Axial chest CT slice 57 of 230 (counted from the lowest slice); tube voltage 120 kVp, convolution kernel BONE; slices 1.25 mm thick, image width 375 mm.
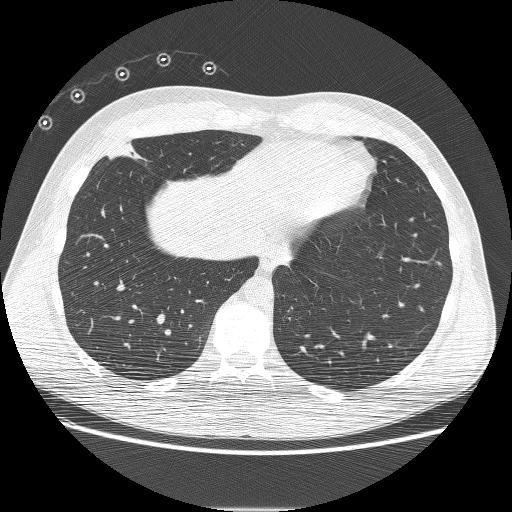
Pulmonary nodule, outlined by all four readers. Box on this slice left=107, top=139, right=143, bottom=162, the union of the readers' outlines on this slice; median longest diameter on this slice 24.4 mm (readers' outlines 20.6–25.9 mm). Ratings, median across the readers with their spread, for the whole nodule: texture 5/5 (solid), all four readers agreeing; median margin 4.5/5 (readers ranged 3/5 to 5/5 (circumscribed)); sphericity 3.5/5 at the median of four readers, spread 3/5 (ovoid) to 4/5; calcification absent from all four readers; internal structure soft tissue, all four readers agreeing; subtlety 5/5 from all four readers; malignancy likelihood 5/5 at the median of four readers, spread 4–5. Scale key (1–5): texture non-solid→solid, margin indistinct→circumscribed, sphericity linear→round, subtlety extremely subtle→obvious, malignancy likelihood highly unlikely→highly suspicious of cancer. Box edges are in pixels from the top-left corner of the image.